Axial slice 77 of 132 of a chest CT (slice 1 is the lowest), reconstructed with the BONE kernel at 140 kVp; 2.50 mm slice thickness and 360 mm image width.
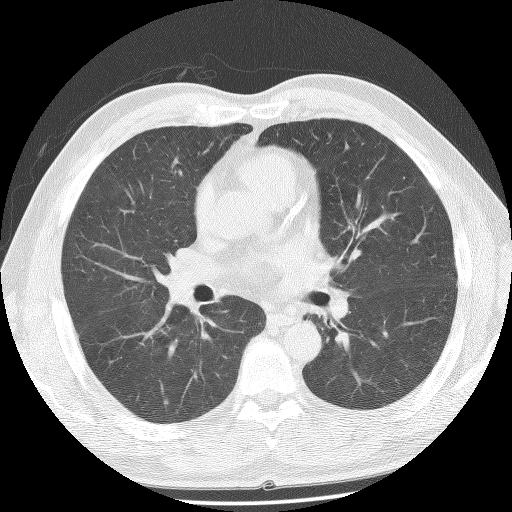
Pulmonary nodule, outlined by one of the four readers. Box on this slice left=165, top=400, right=169, bottom=403, that reader's outline on this slice; longest diameter on this slice 3.5 mm. That reader's ratings, for the whole nodule: texture 2/5; margin 2/5; sphericity 4/5; calcification absent; internal structure soft tissue; subtlety 4/5; malignancy likelihood 3/5. Scale key (1–5): texture non-solid→solid, margin indistinct→circumscribed, sphericity linear→round, subtlety extremely subtle→obvious, malignancy likelihood highly unlikely→highly suspicious of cancer. Box edges are in pixels from the top-left corner of the image.